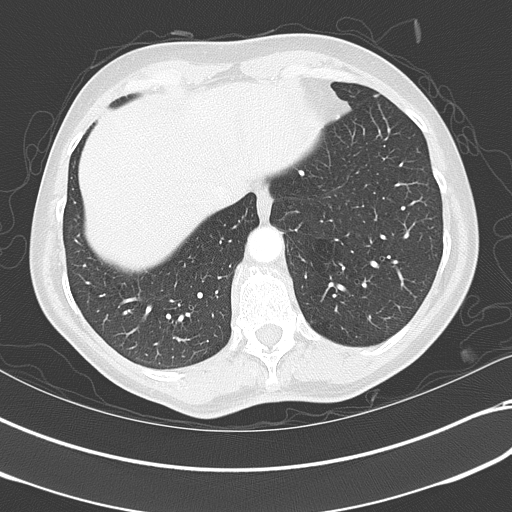
Slice 116/351 of a chest CT, counting up from the lowest; image width 329 mm, slice thickness 2.00 mm. Pulmonary nodule outlined by two of the four readers; box left=298, top=169, right=304, bottom=176 (the union of the readers' outlines on this slice); longest diameter on this slice 5.0 mm across the two outlines. The readers' ratings, as ranges where they differ, for the whole nodule: texture 5/5 (solid) from both readers; margin from 4/5 to 5/5 (circumscribed) across the two readers; sphericity from 4/5 to 5/5 (round) across the two readers; calcification split among the readers: solid calcification (one), absent (one); internal structure soft tissue, both readers agreeing; subtlety 4–5/5 (the readers disagree); malignancy likelihood from 1/5 to 2/5 across the two readers. Scale key (1–5): texture non-solid→solid, margin indistinct→circumscribed, sphericity linear→round, subtlety extremely subtle→obvious, malignancy likelihood highly unlikely→highly suspicious of cancer. Box edges are in pixels from the top-left corner of the image.
Scan settings: 120 kVp, B70f reconstruction kernel.